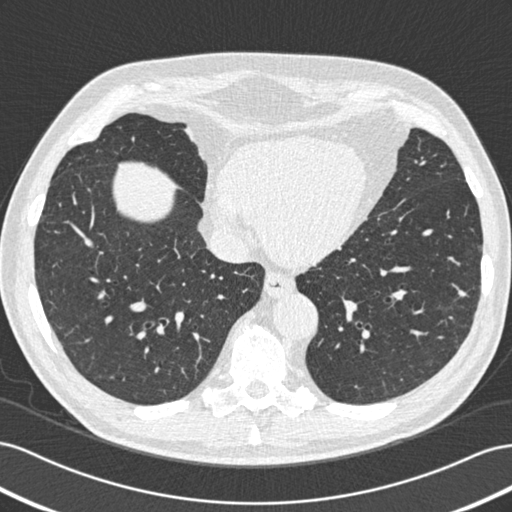
Axial slice 187 of 506 of a chest CT (slice 1 is the lowest), reconstructed with the B30f kernel at 120 kVp; 0.75 mm slice thickness and 358 mm image width.
Pulmonary nodule at left=458, top=290, right=467, bottom=297 (box = the union of the readers' outlines on this slice), outlined by all four readers; median longest diameter on this slice 6.1 mm (readers' outlines 5.5–7.2 mm). Ratings, median across the readers with their spread, for the whole nodule: texture 5/5 (solid), all four readers agreeing; margin 4.5/5 at the median of four readers, spread 3/5 to 5/5 (circumscribed); median sphericity 3/5 (ovoid) (readers ranged 3/5 (ovoid) to 5/5 (round)); calcification absent from all four readers; internal structure soft tissue from all four readers; median subtlety 2.5/5 (readers ranged 2–3); median malignancy likelihood 2.5/5 (readers ranged 1–3). Scale key (1–5): texture non-solid→solid, margin indistinct→circumscribed, sphericity linear→round, subtlety extremely subtle→obvious, malignancy likelihood highly unlikely→highly suspicious of cancer. Box edges are in pixels from the top-left corner of the image.